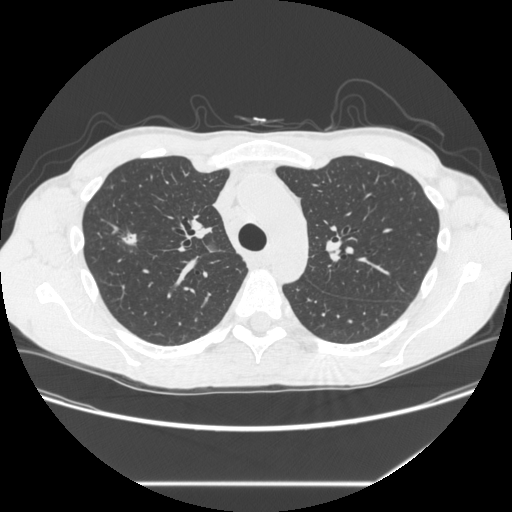
Chest CT, axial plane, 120 kVp, kernel STANDARD. Slice 213/301 from the bottom of the scan; thickness 1.25 mm; image width 385 mm.
Pulmonary nodule outlined by all four readers; box left=121, top=230, right=137, bottom=246 (the union of the readers' outlines on this slice); longest diameter on this slice 11.3 mm on average over the four outlines (10.2–13.1 mm). The readers' prevailing ratings and who disagreed, for the whole nodule: texture 5/5 (solid) by two of four readers; the rest gave 3/5 (part-solid) (one), 4/5 (one); margin 1/5 (indistinct) by two of four readers; the rest gave 3/5 (one), 4/5 (one); sphericity 4/5 by three of four readers; the rest gave 2/5 (one); calcification absent from all four readers; internal structure split among the readers: soft tissue (two), air (two); subtlety 5/5 from all four readers; malignancy likelihood split among the readers: 4/5 (two), 5/5 (two). Scale key (1–5): texture non-solid→solid, margin indistinct→circumscribed, sphericity linear→round, subtlety extremely subtle→obvious, malignancy likelihood highly unlikely→highly suspicious of cancer. Box edges are in pixels from the top-left corner of the image.